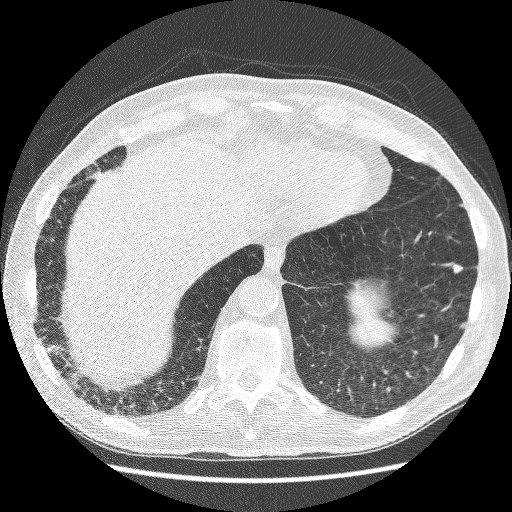
Axial slice 53 of 241 of a chest CT (slice 1 is the lowest), reconstructed with the BONE kernel at 120 kVp; 1.25 mm slice thickness and 360 mm image width.
Two pulmonary nodules on this slice, listed from the image's left to its right. (1) Pulmonary nodule at left=450, top=263, right=463, bottom=273 (box = the union of the readers' outlines on this slice), outlined by all four readers; median longest diameter on this slice 8.0 mm (readers' outlines 7.6–9.4 mm). Ratings, median across the readers with their spread, for the whole nodule: texture 5/5 (solid), all four readers agreeing; margin 4.5/5 at the median of four readers, spread 4/5 to 5/5 (circumscribed); median sphericity 4/5 (readers ranged 3/5 (ovoid) to 4/5); calcification: absent (three), solid calcification (one); internal structure soft tissue, all four readers agreeing; subtlety 4/5 at the median of four readers, spread 3–5; median malignancy likelihood 3/5 (readers ranged 1–3). (2) Pulmonary nodule, outlined by all four readers. Box on this slice left=460, top=321, right=467, bottom=329, the union of the readers' outlines on this slice; longest diameter on this slice 5.1–6.5 mm across the four outlines. Ratings across the readers, for the whole nodule: texture 5/5 (solid), all four readers agreeing; margin from 4/5 to 5/5 (circumscribed) across the four readers; sphericity from 2/5 to 4/5 across the four readers; calcification absent, all four readers agreeing; internal structure soft tissue, all four readers agreeing; subtlety rated between 3 and 4 out of 5 by the four readers; malignancy likelihood 1–3/5 (the readers disagree). Scale key (1–5): texture non-solid→solid, margin indistinct→circumscribed, sphericity linear→round, subtlety extremely subtle→obvious, malignancy likelihood highly unlikely→highly suspicious of cancer. Box edges are in pixels from the top-left corner of the image.